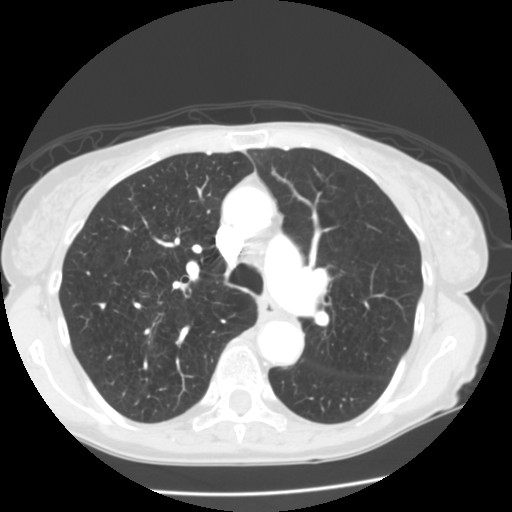
One axial slice (92 of 141, counting up from the lowest) of a chest CT acquired at 120 kVp with the STANDARD kernel; the image is 320 mm wide and the slice is 2.50 mm thick.
The readers outlined no nodule of 3 mm or more on this slice.